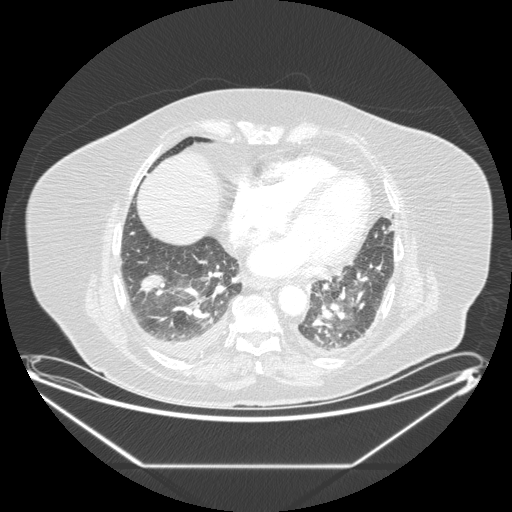
Axial chest CT slice 66 of 206 (counted from the lowest slice); tube voltage 120 kVp, convolution kernel STANDARD; slices 1.25 mm thick, image width 460 mm.
Pulmonary nodule outlined by all four readers; box left=138, top=273, right=165, bottom=293 (the union of the readers' outlines on this slice); longest diameter on this slice 24.3 mm on average over the four outlines (23.0–26.7 mm). Ratings, by the readers' most common answer with dissent counted, for the whole nodule: texture 5/5 (solid) by three of four readers; the rest gave 4/5 (one); margin 4/5 from all four readers; sphericity 3/5 (ovoid) by three of four readers; the rest gave 5/5 (round) (one); calcification absent, all four readers agreeing; internal structure soft tissue from all four readers; subtlety 5/5 by three of four readers; the rest gave 4/5 (one); malignancy likelihood 5/5 by two of four readers; the rest gave 3/5 (one), 4/5 (one). Scale key (1–5): texture non-solid→solid, margin indistinct→circumscribed, sphericity linear→round, subtlety extremely subtle→obvious, malignancy likelihood highly unlikely→highly suspicious of cancer. Box edges are in pixels from the top-left corner of the image.